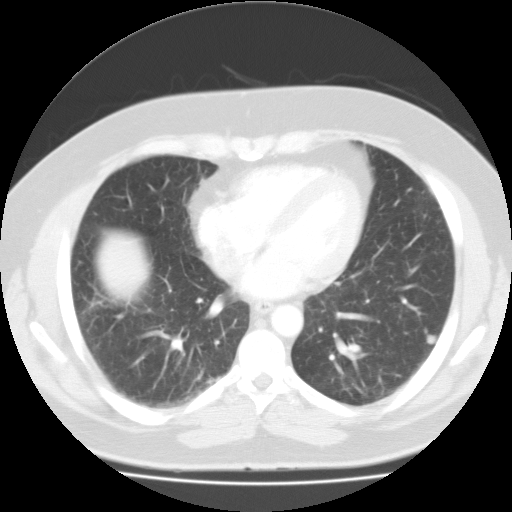
Slice 45/104 of a chest CT, counting up from the lowest; image width 379 mm, slice thickness 3.00 mm. Pulmonary nodule outlined by all four readers; box left=426, top=334, right=437, bottom=345 (the union of the readers' outlines on this slice); longest diameter on this slice 8.0–9.3 mm across the four outlines. Ratings across the readers, for the whole nodule: texture 5/5 (solid), all four readers agreeing; margin from 4/5 to 5/5 (circumscribed) across the four readers; sphericity 5/5 (round), all four readers agreeing; calcification absent, all four readers agreeing; internal structure soft tissue, all four readers agreeing; subtlety rated between 4 and 5 out of 5 by the four readers; malignancy likelihood 2–4/5 (the readers disagree). Scale key (1–5): texture non-solid→solid, margin indistinct→circumscribed, sphericity linear→round, subtlety extremely subtle→obvious, malignancy likelihood highly unlikely→highly suspicious of cancer. Box edges are in pixels from the top-left corner of the image.
Scan settings: 135 kVp, FC01 reconstruction kernel.